Chest CT, axial plane, 120 kVp, kernel BONE. Slice 59/162 from the bottom of the scan; thickness 1.25 mm; image width 360 mm.
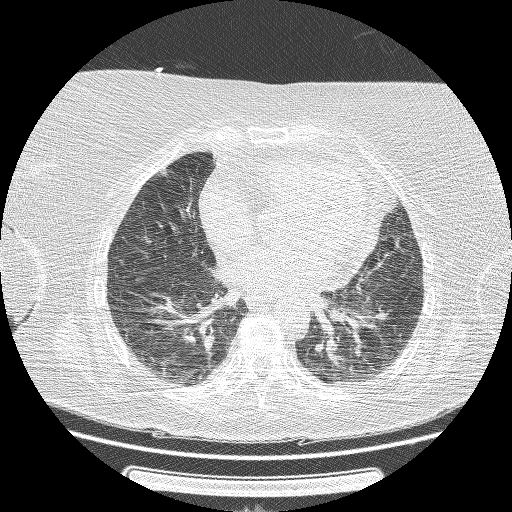
Pulmonary nodule, outlined by all four readers, two of them on this slice. Box on this slice left=158, top=168, right=169, bottom=179, the union of the readers' outlines on this slice; the two outlines give a longest diameter on this slice between 5.7 and 8.8 mm. Ratings across the readers, for the whole nodule: texture 5/5 (solid), all four readers agreeing; margin 4/5 from all four readers; sphericity from 3/5 (ovoid) to 4/5 across the four readers; calcification: absent (three), solid calcification (one); internal structure soft tissue, all four readers agreeing; subtlety 4–5/5 (the readers disagree); malignancy likelihood 1–3/5 (the readers disagree). Scale key (1–5): texture non-solid→solid, margin indistinct→circumscribed, sphericity linear→round, subtlety extremely subtle→obvious, malignancy likelihood highly unlikely→highly suspicious of cancer. Box edges are in pixels from the top-left corner of the image.